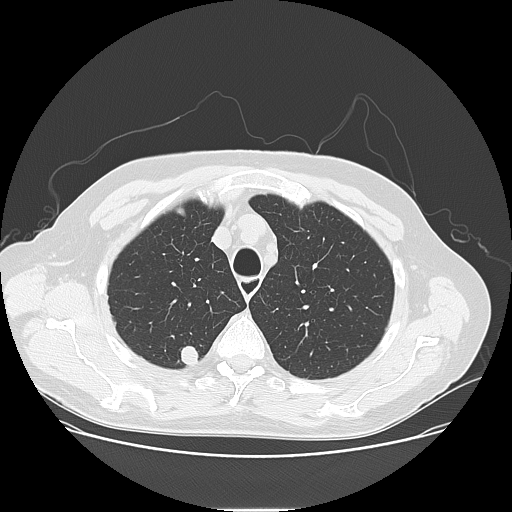
Axial chest CT slice 111 of 141 (counted from the lowest slice); 2.50 mm thick, image width 390 mm. Pulmonary nodule outlined by all four readers; box left=180, top=346, right=199, bottom=365 (the union of the readers' outlines on this slice); longest diameter on this slice 15.1 mm on average over the four outlines (14.8–15.2 mm). The readers' prevailing ratings and who disagreed, for the whole nodule: texture 5/5 (solid) by three of four readers; the rest gave 3/5 (part-solid) (one); margin 5/5 (circumscribed) by two of four readers; the rest gave 2/5 (one), 4/5 (one); sphericity 4/5 by two of four readers; the rest gave 3/5 (ovoid) (one), 5/5 (round) (one); calcification absent from all four readers; internal structure soft tissue, all four readers agreeing; subtlety 5/5 by three of four readers; the rest gave 4/5 (one); malignancy likelihood 5/5 by two of four readers; the rest gave 3/5 (one), 4/5 (one). Scale key (1–5): texture non-solid→solid, margin indistinct→circumscribed, sphericity linear→round, subtlety extremely subtle→obvious, malignancy likelihood highly unlikely→highly suspicious of cancer. Box edges are in pixels from the top-left corner of the image.
Tube voltage 120 kVp; convolution kernel LUNG.